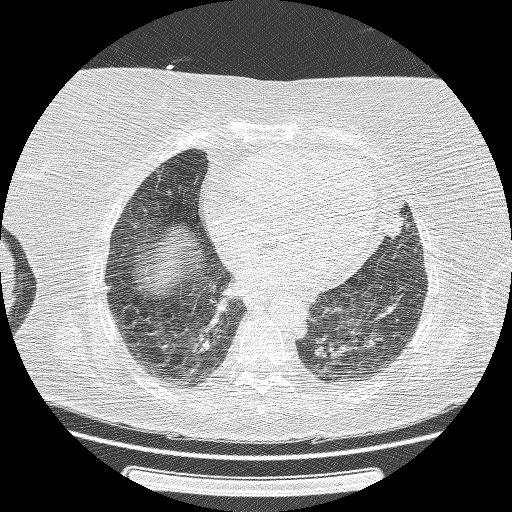
Axial chest CT slice 51 of 162 (counted from the lowest slice); tube voltage 120 kVp, convolution kernel BONE; slices 1.25 mm thick, image width 360 mm.
Two pulmonary nodules on this slice, listed from the image's left to its right. (1) Pulmonary nodule at left=156, top=170, right=160, bottom=174 (box = the one reader's outline on this slice), outlined by all four readers, one of them on this slice; longest diameter on this slice 3.5 mm. The readers' ratings, as ranges where they differ, for the whole nodule: texture 5/5 (solid), all four readers agreeing; margin 4/5, all four readers agreeing; sphericity from 3/5 (ovoid) to 4/5 across the four readers; calcification: absent (three), solid calcification (one); internal structure soft tissue from all four readers; subtlety from 4/5 to 5/5 across the four readers; malignancy likelihood from 1/5 to 3/5 across the four readers. (2) Pulmonary nodule, outlined by two of the four readers. Box on this slice left=389, top=214, right=404, bottom=239, the union of the readers' outlines on this slice; longest diameter on this slice 16.9 mm on average over the two outlines (15.2–18.7 mm). Ratings, by the readers' most common answer with dissent counted, for the whole nodule: texture 5/5 (solid) from both readers; margin split among the readers: 3/5 (one), 4/5 (one); sphericity split among the readers: 3/5 (ovoid) (one), 4/5 (one); calcification absent from both readers; internal structure soft tissue from both readers; subtlety split among the readers: 4/5 (one), 5/5 (one); malignancy likelihood 3/5, both readers agreeing. Scale key (1–5): texture non-solid→solid, margin indistinct→circumscribed, sphericity linear→round, subtlety extremely subtle→obvious, malignancy likelihood highly unlikely→highly suspicious of cancer. Box edges are in pixels from the top-left corner of the image.